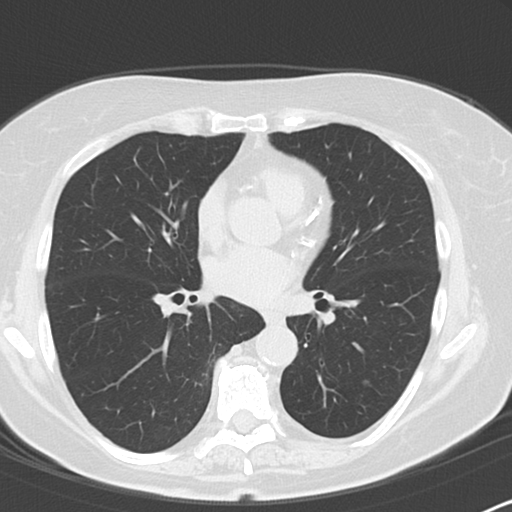
Axial chest CT slice 53 of 101 (counted from the lowest slice); tube voltage 120 kVp, convolution kernel B45f; slices 3.00 mm thick, image width 300 mm.
Pulmonary nodule, outlined by three of the four readers. Box on this slice left=363, top=379, right=369, bottom=385, the union of the readers' outlines on this slice; the three outlines give a longest diameter on this slice between 3.4 and 4.2 mm. Ratings across the readers, for the whole nodule: texture 5/5 (solid) from all three readers; margin 5/5 (circumscribed), all three readers agreeing; sphericity from 4/5 to 5/5 (round) across the three readers; calcification absent from all three readers; internal structure soft tissue, all three readers agreeing; subtlety rated between 4 and 5 out of 5 by the three readers; malignancy likelihood 3/5 from all three readers. Scale key (1–5): texture non-solid→solid, margin indistinct→circumscribed, sphericity linear→round, subtlety extremely subtle→obvious, malignancy likelihood highly unlikely→highly suspicious of cancer. Box edges are in pixels from the top-left corner of the image.